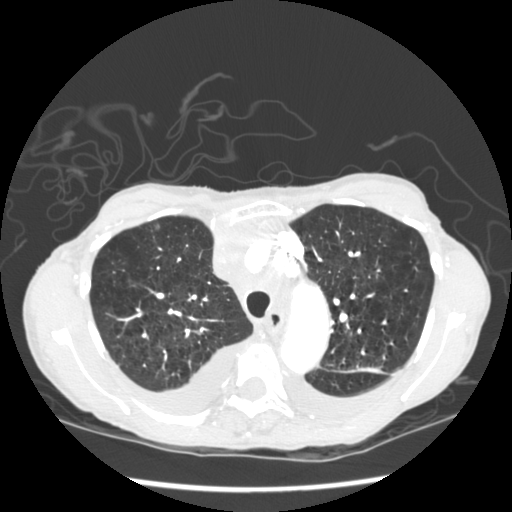
Axial chest CT slice 174 of 233 (counted from the lowest slice); 1.25 mm thick, image width 340 mm. Pulmonary nodule at left=191, top=330, right=204, bottom=334 (box = the one reader's outline on this slice), outlined by all four readers, one of them on this slice; longest diameter on this slice 8.9 mm. Ratings across the readers, for the whole nodule: texture 5/5 (solid) from all four readers; margin from 4/5 to 5/5 (circumscribed) across the four readers; sphericity from 3/5 (ovoid) to 4/5 across the four readers; calcification absent from all four readers; internal structure soft tissue from all four readers; subtlety 4–5/5 (the readers disagree); malignancy likelihood from 2/5 to 4/5 across the four readers. Scale key (1–5): texture non-solid→solid, margin indistinct→circumscribed, sphericity linear→round, subtlety extremely subtle→obvious, malignancy likelihood highly unlikely→highly suspicious of cancer. Box edges are in pixels from the top-left corner of the image.
Tube voltage 120 kVp; convolution kernel STANDARD.